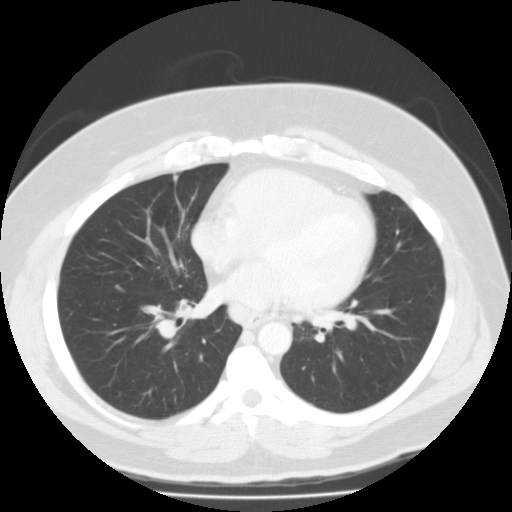
Axial chest CT slice 64 of 126 (counted from the lowest slice); tube voltage 135 kVp, convolution kernel FC01; slices 3.00 mm thick, image width 381 mm.
Two pulmonary nodules on this slice, listed from the image's left to its right. (1) Pulmonary nodule outlined by three of the four readers; box left=115, top=284, right=125, bottom=292 (the union of the readers' outlines on this slice); median longest diameter on this slice 7.7 mm (readers' outlines 6.0–9.1 mm). Median ratings and the readers' spread, for the whole nodule: median texture 5/5 (solid) (readers ranged 3/5 (part-solid) to 5/5 (solid)); median margin 3/5 (readers ranged 2/5 to 5/5 (circumscribed)); sphericity 3/5 (ovoid) at the median of three readers, spread 1/5 (linear) to 5/5 (round); calcification absent, all three readers agreeing; internal structure soft tissue from all three readers; subtlety 3/5 from all three readers; malignancy likelihood 2/5 at the median of three readers, spread 1–2. (2) Pulmonary nodule at left=171, top=175, right=178, bottom=182 (box = that reader's outline on this slice), outlined by one of the four readers; longest diameter on this slice 5.7 mm. That reader's ratings, for the whole nodule: texture 3/5 (part-solid); margin 2/5; sphericity 3/5 (ovoid); calcification absent; internal structure soft tissue; subtlety 3/5; malignancy likelihood 3/5. Scale key (1–5): texture non-solid→solid, margin indistinct→circumscribed, sphericity linear→round, subtlety extremely subtle→obvious, malignancy likelihood highly unlikely→highly suspicious of cancer. Box edges are in pixels from the top-left corner of the image.